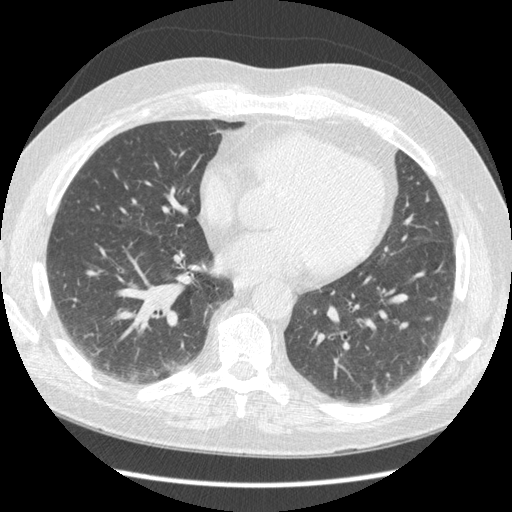
Chest CT, axial plane, 120 kVp, kernel STANDARD. Slice 164/429 from the bottom of the scan; thickness 1.25 mm; image width 360 mm.
Pulmonary nodule outlined by all four readers, two of them on this slice; box left=385, top=372, right=390, bottom=377 (the union of the readers' outlines on this slice); longest diameter on this slice 4.0 mm on average over the two outlines (3.5–4.5 mm). Ratings, by the readers' most common answer with dissent counted, for the whole nodule: texture 5/5 (solid), all four readers agreeing; margin 4/5 by two of four readers; the rest gave 3/5 (one), 5/5 (circumscribed) (one); sphericity 4/5 by two of four readers; the rest gave 3/5 (ovoid) (one), 5/5 (round) (one); calcification absent, all four readers agreeing; internal structure soft tissue from all four readers; subtlety 3/5 by two of four readers; the rest gave 4/5 (one), 5/5 (one); malignancy likelihood 3/5 by two of four readers; the rest gave 2/5 (one), 4/5 (one). Scale key (1–5): texture non-solid→solid, margin indistinct→circumscribed, sphericity linear→round, subtlety extremely subtle→obvious, malignancy likelihood highly unlikely→highly suspicious of cancer. Box edges are in pixels from the top-left corner of the image.